Axial chest CT slice 290 of 558 (counted from the lowest slice); tube voltage 120 kVp, convolution kernel B30f; slices 0.75 mm thick, image width 332 mm.
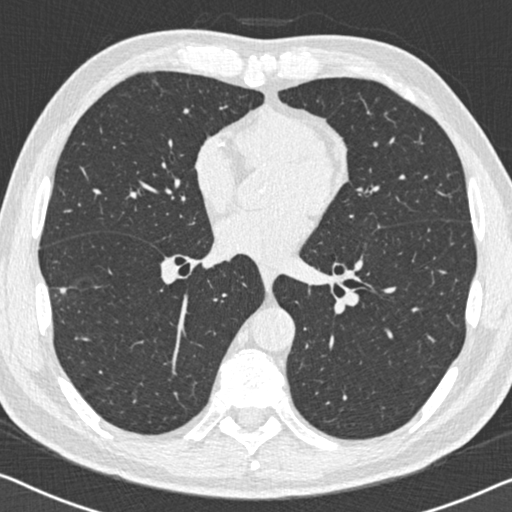
Pulmonary nodule outlined by all four readers; box left=59, top=287, right=67, bottom=295 (the union of the readers' outlines on this slice); longest diameter on this slice 5.2 mm on average over the four outlines (3.8–6.5 mm). Ratings, by the readers' most common answer with dissent counted, for the whole nodule: texture 5/5 (solid) by two of four readers; the rest gave 3/5 (part-solid) (one), 4/5 (one); margin 4/5 by two of four readers; the rest gave 1/5 (indistinct) (one), 2/5 (one); sphericity split among the readers: 2/5 (two), 4/5 (two); calcification absent from all four readers; internal structure soft tissue, all four readers agreeing; most readers (three of four) put subtlety at 5/5, others 4/5 (one); malignancy likelihood 4/5 by three of four readers; the rest gave 5/5 (one). Scale key (1–5): texture non-solid→solid, margin indistinct→circumscribed, sphericity linear→round, subtlety extremely subtle→obvious, malignancy likelihood highly unlikely→highly suspicious of cancer. Box edges are in pixels from the top-left corner of the image.